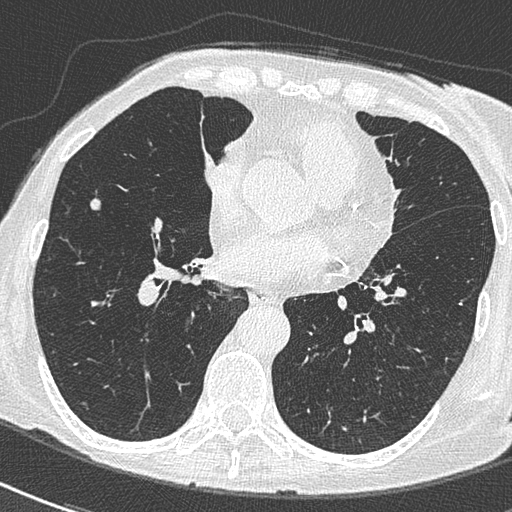
Axial chest CT slice 281 of 588 (counted from the lowest slice); 0.60 mm thick, image width 263 mm. Pulmonary nodule outlined by all four readers; box left=89, top=197, right=102, bottom=211 (the union of the readers' outlines on this slice); longest diameter on this slice 6.7 mm on average over the four outlines (5.9–7.5 mm). Ratings, by the readers' most common answer with dissent counted, for the whole nodule: texture 5/5 (solid) from all four readers; most readers (three of four) put margin at 5/5 (circumscribed), others 4/5 (one); sphericity 3/5 (ovoid) by two of four readers; the rest gave 4/5 (one), 5/5 (round) (one); calcification absent from all four readers; internal structure soft tissue, all four readers agreeing; most readers (three of four) put subtlety at 5/5, others 4/5 (one); malignancy likelihood 3/5 by three of four readers; the rest gave 2/5 (one). Scale key (1–5): texture non-solid→solid, margin indistinct→circumscribed, sphericity linear→round, subtlety extremely subtle→obvious, malignancy likelihood highly unlikely→highly suspicious of cancer. Box edges are in pixels from the top-left corner of the image.
Tube voltage 120 kVp; convolution kernel B50f.